Chest CT, axial plane, 120 kVp, kernel D. Slice 117/300 from the bottom of the scan; thickness 1.00 mm; image width 335 mm.
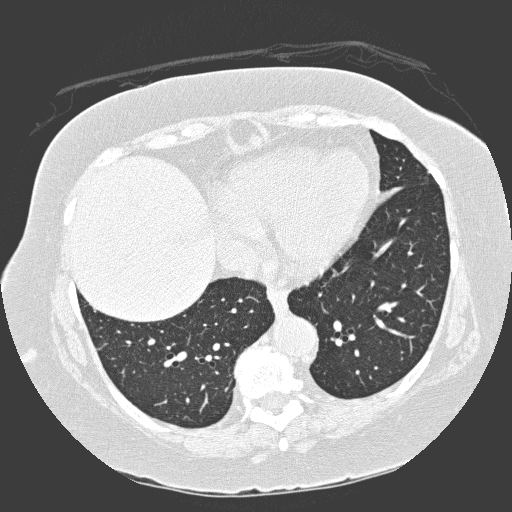
Pulmonary nodule, outlined by one of the four readers. Box on this slice left=97, top=347, right=103, bottom=350, that reader's outline on this slice; longest diameter on this slice 4.1 mm. Ratings by that reader, for the whole nodule: texture 1/5 (non-solid); margin 1/5 (indistinct); sphericity 3/5 (ovoid); calcification absent; internal structure soft tissue; subtlety 5/5; malignancy likelihood 3/5. Scale key (1–5): texture non-solid→solid, margin indistinct→circumscribed, sphericity linear→round, subtlety extremely subtle→obvious, malignancy likelihood highly unlikely→highly suspicious of cancer. Box edges are in pixels from the top-left corner of the image.